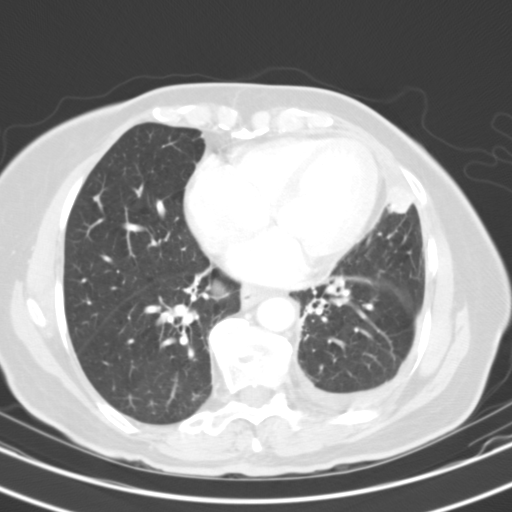
Axial slice 57 of 121 of a chest CT (slice 1 is the lowest), reconstructed with the B31s kernel at 130 kVp; 3.00 mm slice thickness and 314 mm image width.
Pulmonary nodule, outlined by two of the four readers. Box on this slice left=386, top=187, right=412, bottom=214, the union of the readers' outlines on this slice; median longest diameter on this slice 17.3 mm (readers' outlines 17.1–17.6 mm). Ratings, median across the readers with their spread, for the whole nodule: texture 5/5 (solid) from both readers; margin 3.5/5 at the median of two readers, spread 3/5 to 4/5; median sphericity 4.5/5 (readers ranged 4/5 to 5/5 (round)); calcification absent, both readers agreeing; internal structure soft tissue from both readers; median subtlety 4/5 (readers ranged 3–5); malignancy likelihood 3.5/5 at the median of two readers, spread 3–4. Scale key (1–5): texture non-solid→solid, margin indistinct→circumscribed, sphericity linear→round, subtlety extremely subtle→obvious, malignancy likelihood highly unlikely→highly suspicious of cancer. Box edges are in pixels from the top-left corner of the image.